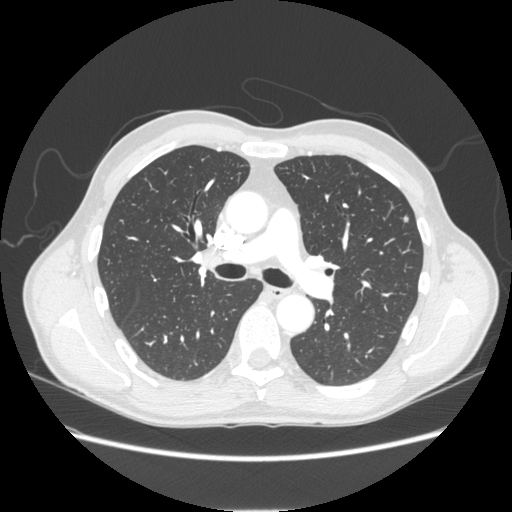
This is axial slice 148 of 253 (slice 1 is the lowest) of a chest CT; the image is 380 mm wide and the slice is 1.25 mm thick. Pulmonary nodule, outlined by all four readers. Box on this slice left=402, top=215, right=410, bottom=223, the union of the readers' outlines on this slice; longest diameter on this slice 5.7–6.8 mm across the four outlines. The readers' ratings, as ranges where they differ, for the whole nodule: texture 5/5 (solid), all four readers agreeing; margin from 4/5 to 5/5 (circumscribed) across the four readers; sphericity from 2/5 to 5/5 (round) across the four readers; calcification absent from all four readers; internal structure soft tissue from all four readers; subtlety rated between 2 and 3 out of 5 by the four readers; malignancy likelihood rated between 2 and 3 out of 5 by the four readers. Scale key (1–5): texture non-solid→solid, margin indistinct→circumscribed, sphericity linear→round, subtlety extremely subtle→obvious, malignancy likelihood highly unlikely→highly suspicious of cancer. Box edges are in pixels from the top-left corner of the image.
Tube voltage 120 kVp; convolution kernel STANDARD.